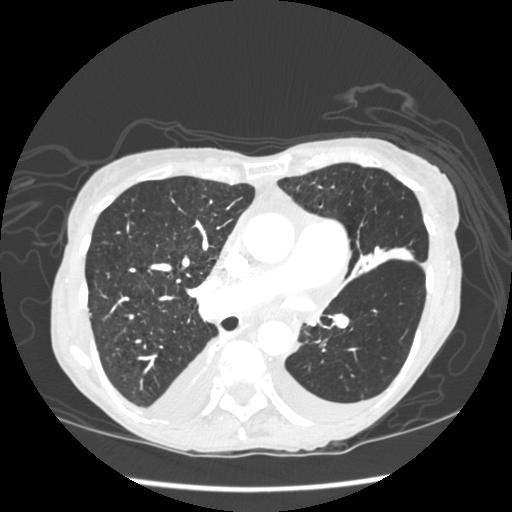
Axial chest CT slice 116 of 233 (counted from the lowest slice); tube voltage 120 kVp, convolution kernel STANDARD; slices 1.25 mm thick, image width 340 mm.
No nodule of 3 mm or larger was outlined by any of the four readers on this slice.